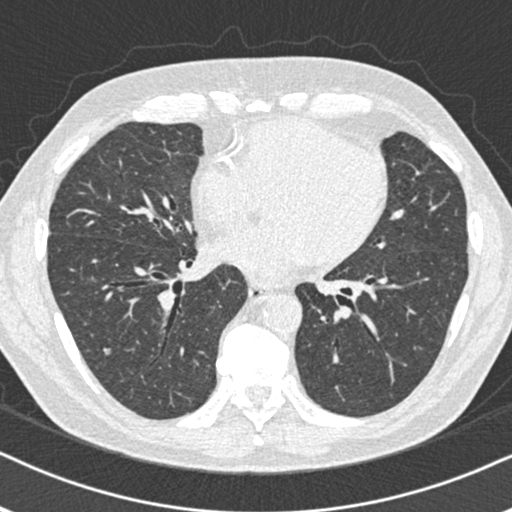
Axial chest CT slice 197 of 455 (counted from the lowest slice); 0.75 mm thick, image width 324 mm. Pulmonary nodule, outlined by three of the four readers. Box on this slice left=103, top=348, right=111, bottom=355, the union of the readers' outlines on this slice; median longest diameter on this slice 5.4 mm (readers' outlines 5.4–6.3 mm). Ratings, median across the readers with their spread, for the whole nodule: texture 5/5 (solid), all three readers agreeing; margin 4/5, all three readers agreeing; median sphericity 4/5 (readers ranged 4/5 to 5/5 (round)); calcification absent from all three readers; internal structure soft tissue from all three readers; subtlety 5/5 at the median of three readers, spread 3–5; malignancy likelihood 3/5 from all three readers. Scale key (1–5): texture non-solid→solid, margin indistinct→circumscribed, sphericity linear→round, subtlety extremely subtle→obvious, malignancy likelihood highly unlikely→highly suspicious of cancer. Box edges are in pixels from the top-left corner of the image.
Tube voltage 120 kVp; convolution kernel B30f.